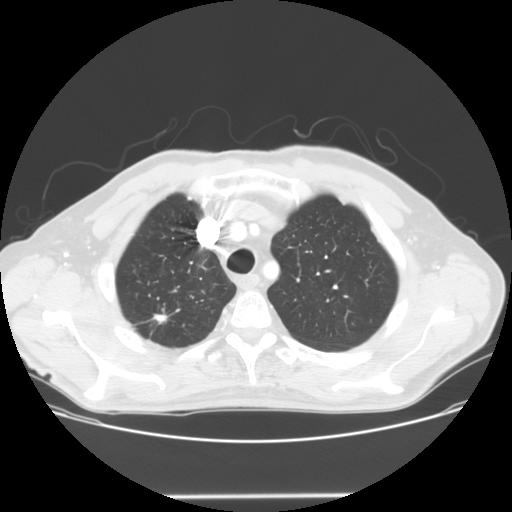
Axial slice 106 of 128 of a chest CT (slice 1 is the lowest), reconstructed with the STANDARD kernel at 120 kVp; 2.50 mm slice thickness and 380 mm image width.
Two pulmonary nodules are outlined on this slice; from the image's left to its right: (1) Pulmonary nodule at left=151, top=313, right=169, bottom=325 (box = the union of the readers' outlines on this slice), outlined by all four readers; longest diameter on this slice 11.9 mm on average over the four outlines (10.5–12.8 mm). Ratings, by the readers' most common answer with dissent counted, for the whole nodule: most readers (three of four) put texture at 5/5 (solid), others 4/5 (one); margin split among the readers: 3/5 (two), 4/5 (two); sphericity 3/5 (ovoid) by two of four readers; the rest gave 2/5 (one), 5/5 (round) (one); calcification absent by three of four readers, central calcification (one); internal structure soft tissue from all four readers; subtlety split among the readers: 4/5 (two), 5/5 (two); malignancy likelihood 4/5 by two of four readers; the rest gave 2/5 (one), 5/5 (one). (2) Pulmonary nodule at left=187, top=197, right=191, bottom=200 (box = the union of the readers' outlines on this slice), outlined by two of the four readers; median longest diameter on this slice 3.4 mm (readers' outlines 3.1–3.7 mm). Median ratings and the readers' spread, for the whole nodule: texture 5/5 (solid), both readers agreeing; margin 5/5 (circumscribed), both readers agreeing; sphericity 5/5 (round), both readers agreeing; calcification solid calcification, both readers agreeing; internal structure soft tissue, both readers agreeing; subtlety 5/5, both readers agreeing; malignancy likelihood 1/5 from both readers. Scale key (1–5): texture non-solid→solid, margin indistinct→circumscribed, sphericity linear→round, subtlety extremely subtle→obvious, malignancy likelihood highly unlikely→highly suspicious of cancer. Box edges are in pixels from the top-left corner of the image.